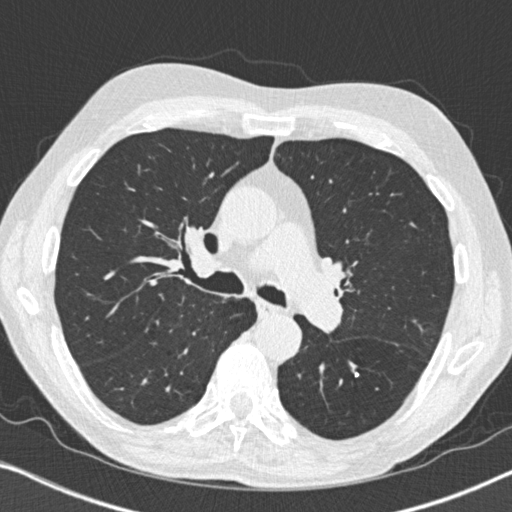
Chest CT, axial plane, 120 kVp, kernel B31f. Slice 486/764 from the bottom of the scan; thickness 1.00 mm; image width 331 mm.
Pulmonary nodule outlined by two of the four readers; box left=354, top=372, right=359, bottom=378 (the union of the readers' outlines on this slice); the two outlines give a longest diameter on this slice between 3.5 and 4.7 mm. The readers' ratings, as ranges where they differ, for the whole nodule: texture 5/5 (solid) from both readers; margin 5/5 (circumscribed), both readers agreeing; sphericity from 4/5 to 5/5 (round) across the two readers; calcification solid calcification from both readers; internal structure soft tissue from both readers; subtlety 5/5 from both readers; malignancy likelihood 1/5 from both readers. Scale key (1–5): texture non-solid→solid, margin indistinct→circumscribed, sphericity linear→round, subtlety extremely subtle→obvious, malignancy likelihood highly unlikely→highly suspicious of cancer. Box edges are in pixels from the top-left corner of the image.